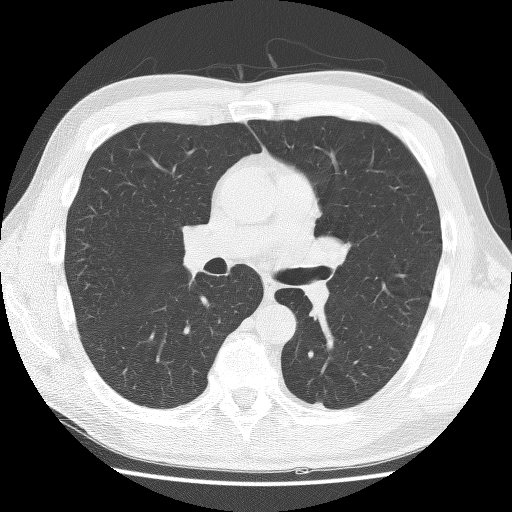
Chest CT, axial plane, 140 kVp, kernel BONE. Slice 75/132 from the bottom of the scan; thickness 2.50 mm; image width 336 mm.
Pulmonary nodule at left=314, top=402, right=324, bottom=407 (box = that reader's outline on this slice), outlined by one of the four readers; longest diameter on this slice 6.9 mm. That reader's ratings, for the whole nodule: texture 4/5; margin 4/5; sphericity 2/5; calcification absent; internal structure soft tissue; subtlety 4/5; malignancy likelihood 2/5. Scale key (1–5): texture non-solid→solid, margin indistinct→circumscribed, sphericity linear→round, subtlety extremely subtle→obvious, malignancy likelihood highly unlikely→highly suspicious of cancer. Box edges are in pixels from the top-left corner of the image.